Axial slice 79 of 241 of a chest CT (slice 1 is the lowest), reconstructed with the STANDARD kernel at 120 kVp; 1.25 mm slice thickness and 421 mm image width.
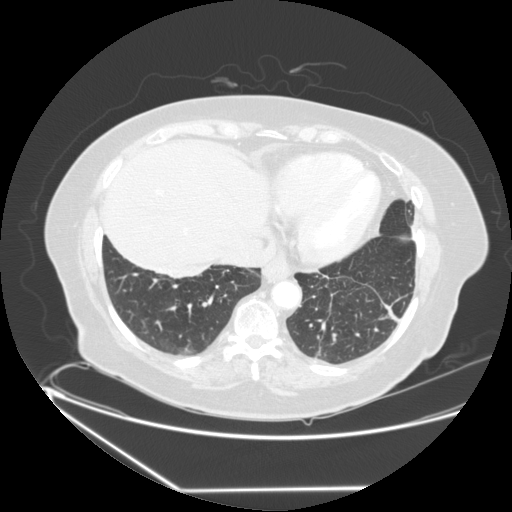
Pulmonary nodule at left=141, top=320, right=144, bottom=326 (box = the one reader's outline on this slice), outlined by all four readers, one of them on this slice; longest diameter on this slice 5.5 mm. Median ratings and the readers' spread, for the whole nodule: texture 5/5 (solid) from all four readers; margin 5/5 (circumscribed) from all four readers; median sphericity 3.5/5 (readers ranged 2/5 to 5/5 (round)); calcification: solid calcification (three), absent (one); internal structure soft tissue from all four readers; median subtlety 2.5/5 (readers ranged 2–5); median malignancy likelihood 1/5 (readers ranged 1–2). Scale key (1–5): texture non-solid→solid, margin indistinct→circumscribed, sphericity linear→round, subtlety extremely subtle→obvious, malignancy likelihood highly unlikely→highly suspicious of cancer. Box edges are in pixels from the top-left corner of the image.